Chest CT, axial plane, 120 kVp, kernel B45f. Slice 181/341 from the bottom of the scan; thickness 1.00 mm; image width 380 mm.
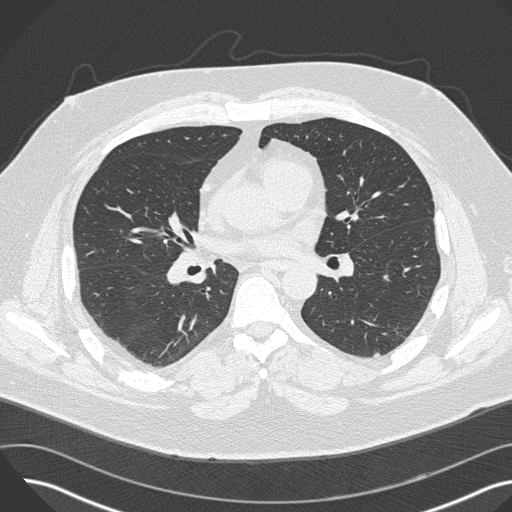
Pulmonary nodule, outlined by all four readers. Box on this slice left=383, top=275, right=388, bottom=280, the union of the readers' outlines on this slice; median longest diameter on this slice 3.7 mm (readers' outlines 3.1–4.2 mm). Ratings, median across the readers with their spread, for the whole nodule: texture 5/5 (solid), all four readers agreeing; median margin 4.5/5 (readers ranged 4/5 to 5/5 (circumscribed)); median sphericity 4.5/5 (readers ranged 3/5 (ovoid) to 5/5 (round)); calcification absent from all four readers; internal structure soft tissue from all four readers; subtlety 2.5/5 at the median of four readers, spread 1–3; median malignancy likelihood 2.5/5 (readers ranged 2–3). Scale key (1–5): texture non-solid→solid, margin indistinct→circumscribed, sphericity linear→round, subtlety extremely subtle→obvious, malignancy likelihood highly unlikely→highly suspicious of cancer. Box edges are in pixels from the top-left corner of the image.